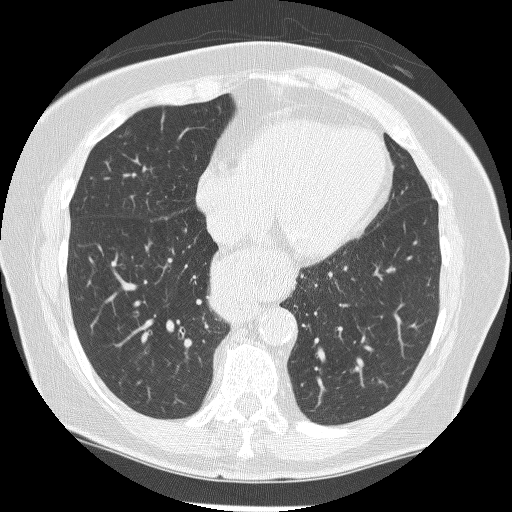
Slice 93/240 of a chest CT, counting up from the lowest; image width 309 mm, slice thickness 1.25 mm. Two pulmonary nodules on this slice, listed from the image's left to its right. (1) Pulmonary nodule, outlined by all four readers, two of them on this slice. Box on this slice left=118, top=134, right=122, bottom=138, the union of the readers' outlines on this slice; median longest diameter on this slice 2.4 mm (readers' outlines 2.2–2.7 mm). Ratings, median across the readers with their spread, for the whole nodule: median texture 1.5/5 (readers ranged 1/5 (non-solid) to 5/5 (solid)); median margin 2.5/5 (readers ranged 2/5 to 5/5 (circumscribed)); median sphericity 3/5 (ovoid) (readers ranged 2/5 to 3/5 (ovoid)); calcification absent, all four readers agreeing; internal structure soft tissue from all four readers; median subtlety 2.5/5 (readers ranged 2–3); malignancy likelihood 2/5 at the median of four readers, spread 2–3. (2) Pulmonary nodule, outlined by three of the four readers, two of them on this slice. Box on this slice left=386, top=267, right=396, bottom=273, the union of the readers' outlines on this slice; median longest diameter on this slice 5.7 mm (readers' outlines 5.2–6.3 mm). Ratings, median across the readers with their spread, for the whole nodule: texture 5/5 (solid) from all three readers; margin 5/5 (circumscribed) at the median of three readers, spread 4/5 to 5/5 (circumscribed); sphericity 2/5 from all three readers; calcification absent from all three readers; internal structure soft tissue from all three readers; subtlety 4/5 at the median of three readers, spread 2–4; median malignancy likelihood 4/5 (readers ranged 4–5). Scale key (1–5): texture non-solid→solid, margin indistinct→circumscribed, sphericity linear→round, subtlety extremely subtle→obvious, malignancy likelihood highly unlikely→highly suspicious of cancer. Box edges are in pixels from the top-left corner of the image.
Tube voltage 120 kVp; convolution kernel BONE.